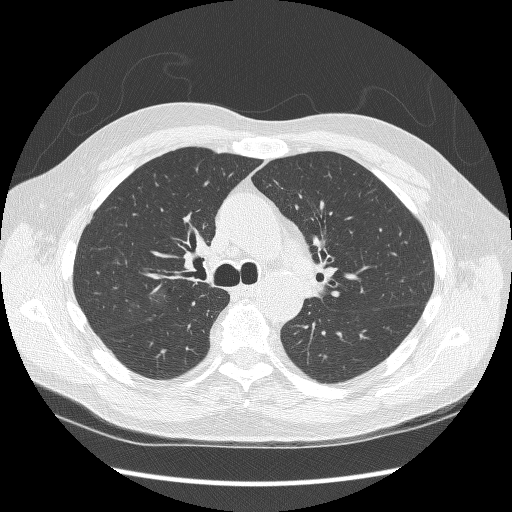
One axial slice (210 of 298, counting up from the lowest) of a chest CT acquired at 120 kVp with the BONE kernel; the image is 368 mm wide and the slice is 1.25 mm thick.
No nodule 3 mm or larger was outlined here by any reader.